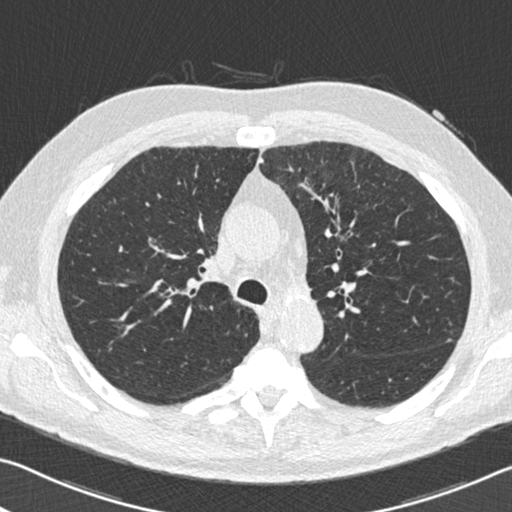
Axial chest CT slice 371 of 525 (counted from the lowest slice); 0.75 mm thick, image width 338 mm. Pulmonary nodule at left=447, top=338, right=451, bottom=341 (box = that reader's outline on this slice), outlined by one of the four readers; longest diameter on this slice 3.3 mm. That reader's ratings, for the whole nodule: texture 5/5 (solid); margin 5/5 (circumscribed); sphericity 4/5; calcification absent; internal structure soft tissue; subtlety 5/5; malignancy likelihood 3/5. Scale key (1–5): texture non-solid→solid, margin indistinct→circumscribed, sphericity linear→round, subtlety extremely subtle→obvious, malignancy likelihood highly unlikely→highly suspicious of cancer. Box edges are in pixels from the top-left corner of the image.
Acquired at 120 kVp and reconstructed with the B30f kernel.